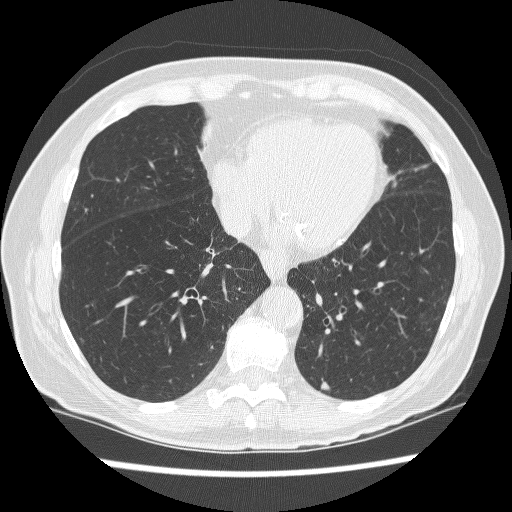
Axial chest CT slice 89 of 241 (counted from the lowest slice); tube voltage 120 kVp, convolution kernel BONE; slices 1.25 mm thick, image width 312 mm.
Pulmonary nodule outlined by three of the four readers; box left=320, top=381, right=330, bottom=391 (the union of the readers' outlines on this slice); median longest diameter on this slice 6.3 mm (readers' outlines 6.0–6.8 mm). Median ratings and the readers' spread, for the whole nodule: texture 5/5 (solid) at the median of three readers, spread 4/5 to 5/5 (solid); median margin 4/5 (readers ranged 2/5 to 5/5 (circumscribed)); sphericity 4/5 at the median of three readers, spread 3/5 (ovoid) to 4/5; calcification absent from all three readers; internal structure soft tissue, all three readers agreeing; subtlety 4/5 at the median of three readers, spread 4–5; malignancy likelihood 3/5 at the median of three readers, spread 2–4. Scale key (1–5): texture non-solid→solid, margin indistinct→circumscribed, sphericity linear→round, subtlety extremely subtle→obvious, malignancy likelihood highly unlikely→highly suspicious of cancer. Box edges are in pixels from the top-left corner of the image.